Axial chest CT slice 167 of 327 (counted from the lowest slice); tube voltage 120 kVp, convolution kernel B45f; slices 1.00 mm thick, image width 340 mm.
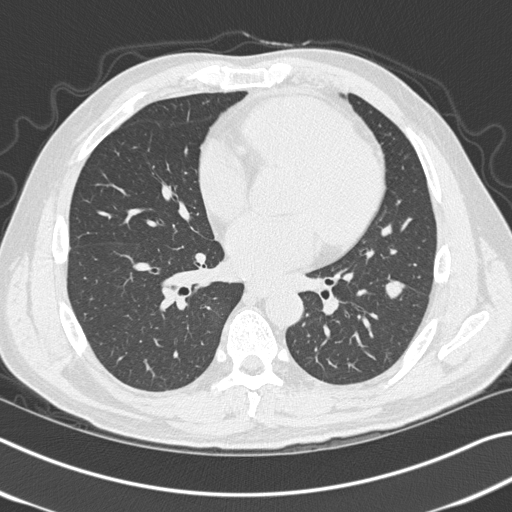
Pulmonary nodule, outlined by all four readers. Box on this slice left=384, top=277, right=406, bottom=300, the union of the readers' outlines on this slice; longest diameter on this slice 14.7 mm on average over the four outlines (14.2–15.8 mm). Ratings, by the readers' most common answer with dissent counted, for the whole nodule: texture 5/5 (solid) from all four readers; margin 5/5 (circumscribed) by three of four readers; the rest gave 4/5 (one); sphericity 5/5 (round) by two of four readers; the rest gave 3/5 (ovoid) (one), 4/5 (one); calcification absent from all four readers; internal structure soft tissue from all four readers; most readers (three of four) put subtlety at 5/5, others 4/5 (one); malignancy likelihood 5/5 by two of four readers; the rest gave 3/5 (one), 4/5 (one). Scale key (1–5): texture non-solid→solid, margin indistinct→circumscribed, sphericity linear→round, subtlety extremely subtle→obvious, malignancy likelihood highly unlikely→highly suspicious of cancer. Box edges are in pixels from the top-left corner of the image.